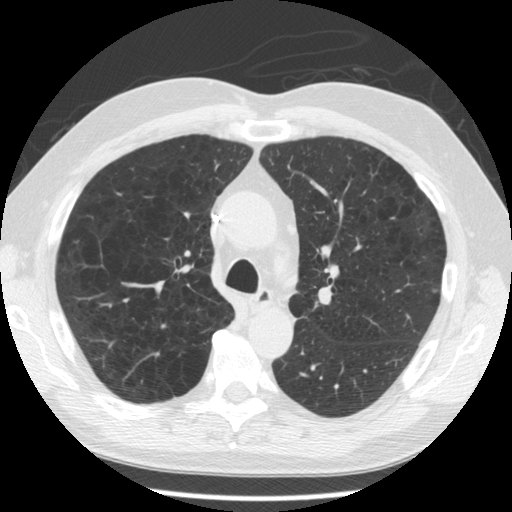
Axial chest CT slice 125 of 179 (counted from the lowest slice); tube voltage 120 kVp, convolution kernel STANDARD; slices 2.50 mm thick, image width 350 mm.
Pulmonary nodule, outlined by one of the four readers. Box on this slice left=432, top=289, right=438, bottom=294, that reader's outline on this slice; longest diameter on this slice 4.9 mm. Ratings by that reader, for the whole nodule: texture 5/5 (solid); margin 5/5 (circumscribed); sphericity 2/5; calcification absent; internal structure soft tissue; subtlety 5/5; malignancy likelihood 3/5. Scale key (1–5): texture non-solid→solid, margin indistinct→circumscribed, sphericity linear→round, subtlety extremely subtle→obvious, malignancy likelihood highly unlikely→highly suspicious of cancer. Box edges are in pixels from the top-left corner of the image.